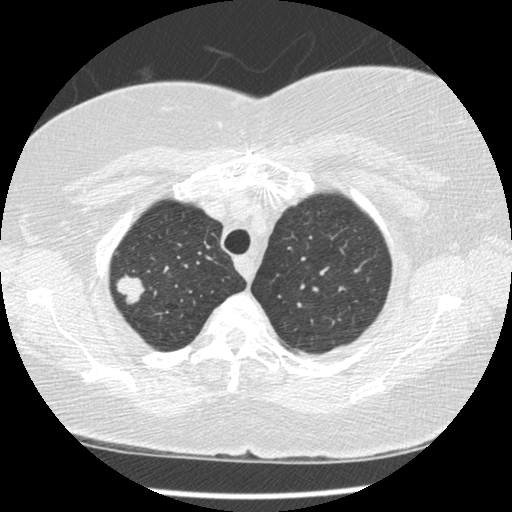
Axial slice 303 of 375 of a chest CT (slice 1 is the lowest), reconstructed with the STANDARD kernel at 120 kVp; 1.25 mm slice thickness and 320 mm image width.
Pulmonary nodule outlined by all four readers; box left=115, top=275, right=146, bottom=307 (the union of the readers' outlines on this slice); the four outlines give a longest diameter on this slice between 17.1 and 21.0 mm. Ratings across the readers, for the whole nodule: texture from 4/5 to 5/5 (solid) across the four readers; margin from 3/5 to 5/5 (circumscribed) across the four readers; sphericity from 2/5 to 5/5 (round) across the four readers; calcification absent, all four readers agreeing; internal structure soft tissue from all four readers; subtlety 5/5 from all four readers; malignancy likelihood 3–5/5 (the readers disagree). Scale key (1–5): texture non-solid→solid, margin indistinct→circumscribed, sphericity linear→round, subtlety extremely subtle→obvious, malignancy likelihood highly unlikely→highly suspicious of cancer. Box edges are in pixels from the top-left corner of the image.